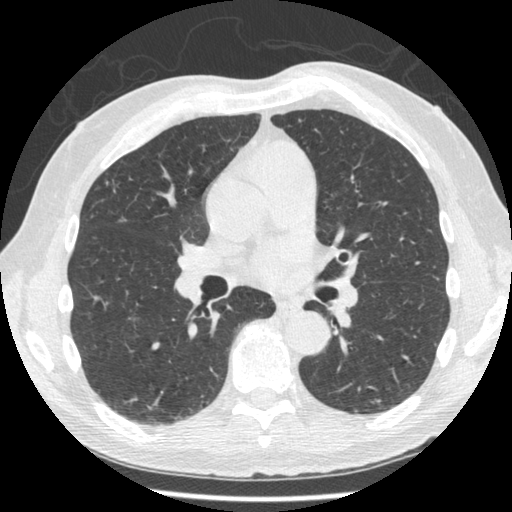
Axial chest CT slice 247 of 481 (counted from the lowest slice); 1.25 mm thick, image width 340 mm. Pulmonary nodule, outlined by one of the four readers. Box on this slice left=297, top=117, right=301, bottom=122, that reader's outline on this slice; longest diameter on this slice 4.3 mm. That reader's ratings, for the whole nodule: texture 5/5 (solid); margin 5/5 (circumscribed); sphericity 3/5 (ovoid); calcification absent; internal structure soft tissue; subtlety 4/5; malignancy likelihood 3/5. Scale key (1–5): texture non-solid→solid, margin indistinct→circumscribed, sphericity linear→round, subtlety extremely subtle→obvious, malignancy likelihood highly unlikely→highly suspicious of cancer. Box edges are in pixels from the top-left corner of the image.
Scan settings: 120 kVp, STANDARD reconstruction kernel.